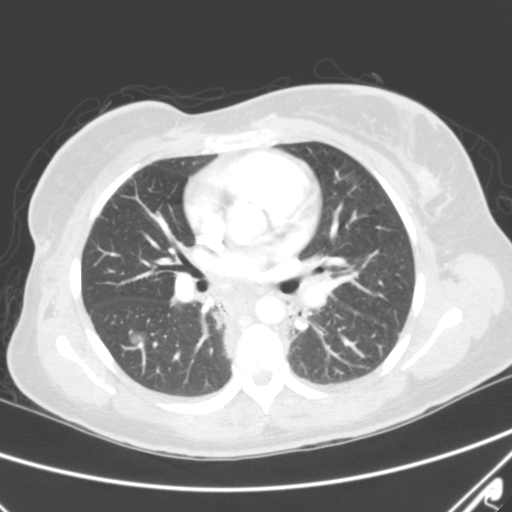
Chest CT, axial plane, 120 kVp, kernel B. Slice 147/263 from the bottom of the scan; thickness 2.00 mm; image width 340 mm.
Pulmonary nodule, outlined two times (the source holds three more outlines, not used). Box on this slice left=130, top=331, right=147, bottom=343, the union of the readers' outlines on this slice; median longest diameter on this slice 11.2 mm (readers' outlines 11.0–11.3 mm). Ratings, median across the readers with their spread, for the whole nodule: texture 2/5 at the median of two readers, spread 1/5 (non-solid) to 3/5 (part-solid); margin 2.5/5 at the median of two readers, spread 2/5 to 3/5; median sphericity 3.5/5 (readers ranged 3/5 (ovoid) to 4/5); calcification absent, both readers agreeing; internal structure soft tissue from both readers; subtlety 3/5, both readers agreeing; malignancy likelihood 3/5 at the median of two readers, spread 2–4. Scale key (1–5): texture non-solid→solid, margin indistinct→circumscribed, sphericity linear→round, subtlety extremely subtle→obvious, malignancy likelihood highly unlikely→highly suspicious of cancer. Box edges are in pixels from the top-left corner of the image.